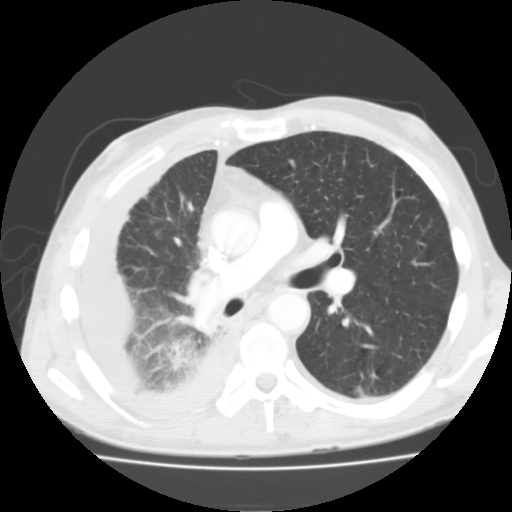
Axial chest CT slice 70 of 118 (counted from the lowest slice); 3.00 mm thick, image width 361 mm. Pulmonary nodule at left=354, top=387, right=364, bottom=396 (box = the union of the readers' outlines on this slice), outlined by all four readers; longest diameter on this slice 6.8 mm on average over the four outlines (4.1–8.2 mm). Ratings, by the readers' most common answer with dissent counted, for the whole nodule: texture 5/5 (solid) by three of four readers; the rest gave 4/5 (one); most readers (three of four) put margin at 5/5 (circumscribed), others 3/5 (one); sphericity 5/5 (round) from all four readers; calcification absent, all four readers agreeing; internal structure soft tissue from all four readers; subtlety split among the readers: 4/5 (two), 5/5 (two); most readers (three of four) put malignancy likelihood at 3/5, others 5/5 (one). Scale key (1–5): texture non-solid→solid, margin indistinct→circumscribed, sphericity linear→round, subtlety extremely subtle→obvious, malignancy likelihood highly unlikely→highly suspicious of cancer. Box edges are in pixels from the top-left corner of the image.
Scan settings: 135 kVp, FC01 reconstruction kernel.